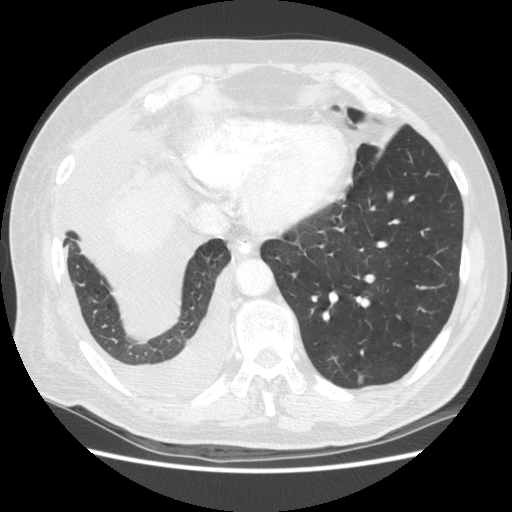
Axial chest CT slice 102 of 295 (counted from the lowest slice); tube voltage 120 kVp, convolution kernel STANDARD; slices 2.50 mm thick, image width 360 mm.
Pulmonary nodule, outlined by one of the four readers. Box on this slice left=357, top=376, right=364, bottom=384, that reader's outline on this slice; longest diameter on this slice 6.3 mm. Ratings by that reader, for the whole nodule: texture 2/5; margin 3/5; sphericity 3/5 (ovoid); calcification absent; internal structure soft tissue; subtlety 5/5; malignancy likelihood 3/5. Scale key (1–5): texture non-solid→solid, margin indistinct→circumscribed, sphericity linear→round, subtlety extremely subtle→obvious, malignancy likelihood highly unlikely→highly suspicious of cancer. Box edges are in pixels from the top-left corner of the image.